Axial slice 126 of 327 of a chest CT (slice 1 is the lowest), reconstructed with the B45f kernel at 120 kVp; 1.00 mm slice thickness and 340 mm image width.
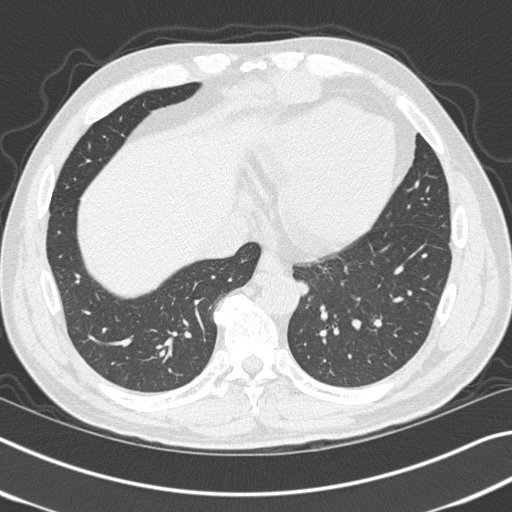
Pulmonary nodule at left=295, top=279, right=310, bottom=297 (box = the union of the readers' outlines on this slice), outlined by three of the four readers; longest diameter on this slice 11.9 mm on average over the three outlines (10.1–13.4 mm). Ratings, by the readers' most common answer with dissent counted, for the whole nodule: texture 5/5 (solid) from all three readers; most readers (two of three) put margin at 5/5 (circumscribed), others 4/5 (one); sphericity split among the readers: 3/5 (ovoid) (one), 4/5 (one), 5/5 (round) (one); calcification absent, all three readers agreeing; internal structure soft tissue from all three readers; subtlety split among the readers: 1/5 (one), 3/5 (one), 4/5 (one); most readers (two of three) put malignancy likelihood at 4/5, others 2/5 (one). Scale key (1–5): texture non-solid→solid, margin indistinct→circumscribed, sphericity linear→round, subtlety extremely subtle→obvious, malignancy likelihood highly unlikely→highly suspicious of cancer. Box edges are in pixels from the top-left corner of the image.